One axial slice (203 of 246, counting up from the lowest) of a chest CT acquired at 120 kVp with the BONE kernel; the image is 300 mm wide and the slice is 1.25 mm thick.
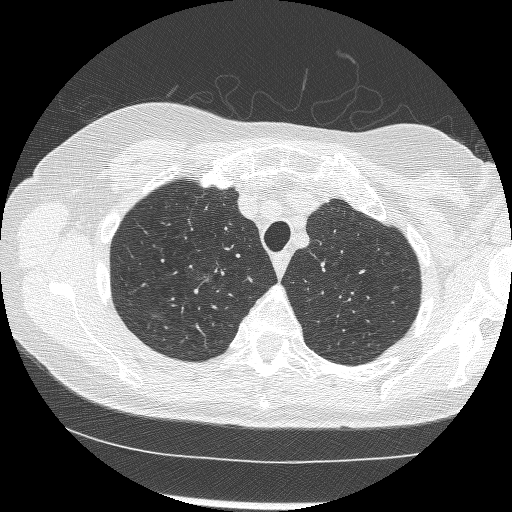
Pulmonary nodule outlined by all four readers, one of them on this slice; box left=203, top=273, right=212, bottom=280 (the one reader's outline on this slice); longest diameter on this slice 6.0 mm. Median ratings and the readers' spread, for the whole nodule: texture 4.5/5 at the median of four readers, spread 3/5 (part-solid) to 5/5 (solid); median margin 2.5/5 (readers ranged 1/5 (indistinct) to 3/5); sphericity 2/5 at the median of four readers, spread 2/5 to 3/5 (ovoid); calcification absent, all four readers agreeing; internal structure soft tissue from all four readers; median subtlety 3.5/5 (readers ranged 3–5); malignancy likelihood 4/5 at the median of four readers, spread 3–5. Scale key (1–5): texture non-solid→solid, margin indistinct→circumscribed, sphericity linear→round, subtlety extremely subtle→obvious, malignancy likelihood highly unlikely→highly suspicious of cancer. Box edges are in pixels from the top-left corner of the image.